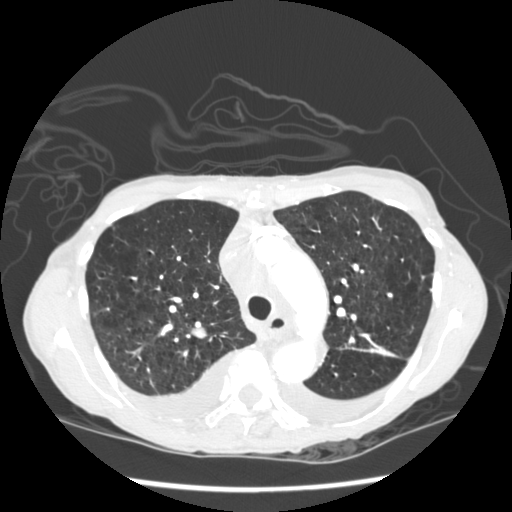
Axial chest CT slice 163 of 233 (counted from the lowest slice); tube voltage 120 kVp, convolution kernel STANDARD; slices 1.25 mm thick, image width 340 mm.
Pulmonary nodule outlined by all four readers; box left=189, top=321, right=207, bottom=339 (the union of the readers' outlines on this slice); median longest diameter on this slice 12.0 mm (readers' outlines 11.6–12.4 mm). Ratings, median across the readers with their spread, for the whole nodule: texture 5/5 (solid) from all four readers; median margin 5/5 (circumscribed) (readers ranged 4/5 to 5/5 (circumscribed)); median sphericity 3.5/5 (readers ranged 3/5 (ovoid) to 4/5); calcification absent, all four readers agreeing; internal structure soft tissue from all four readers; subtlety 5/5 at the median of four readers, spread 4–5; malignancy likelihood 3/5 at the median of four readers, spread 2–4. Scale key (1–5): texture non-solid→solid, margin indistinct→circumscribed, sphericity linear→round, subtlety extremely subtle→obvious, malignancy likelihood highly unlikely→highly suspicious of cancer. Box edges are in pixels from the top-left corner of the image.